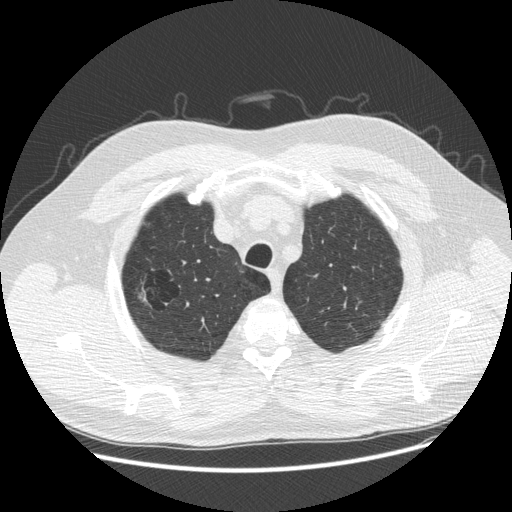
Axial chest CT slice 402 of 481 (counted from the lowest slice); tube voltage 120 kVp, convolution kernel STANDARD; slices 1.25 mm thick, image width 380 mm.
Pulmonary nodule, outlined by two of the four readers, one of them on this slice. Box on this slice left=139, top=289, right=144, bottom=300, the one reader's outline on this slice; longest diameter on this slice 8.5 mm. Median ratings and the readers' spread, for the whole nodule: texture 1/5 (non-solid) from both readers; margin 1.5/5 at the median of two readers, spread 1/5 (indistinct) to 2/5; sphericity 4/5 at the median of two readers, spread 3/5 (ovoid) to 5/5 (round); calcification absent, both readers agreeing; internal structure soft tissue from both readers; subtlety 1.5/5 at the median of two readers, spread 1–2; median malignancy likelihood 3/5 (readers ranged 2–4). Scale key (1–5): texture non-solid→solid, margin indistinct→circumscribed, sphericity linear→round, subtlety extremely subtle→obvious, malignancy likelihood highly unlikely→highly suspicious of cancer. Box edges are in pixels from the top-left corner of the image.